Chest CT, axial plane, 120 kVp, kernel BONE. Slice 95/258 from the bottom of the scan; thickness 1.25 mm; image width 392 mm.
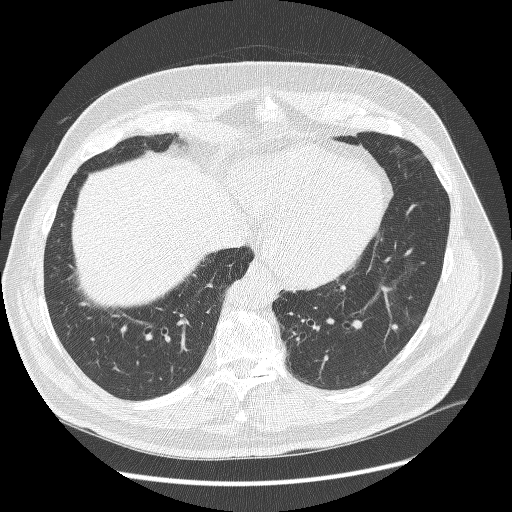
Pulmonary nodule at left=391, top=324, right=398, bottom=331 (box = the union of the readers' outlines on this slice), outlined by all four readers; longest diameter on this slice 5.7 mm on average over the four outlines (5.5–6.2 mm). Ratings, by the readers' most common answer with dissent counted, for the whole nodule: texture split among the readers: 4/5 (two), 5/5 (solid) (two); margin 4/5 by three of four readers; the rest gave 5/5 (circumscribed) (one); sphericity 5/5 (round) by two of four readers; the rest gave 3/5 (ovoid) (one), 4/5 (one); calcification absent, all four readers agreeing; internal structure soft tissue from all four readers; subtlety split among the readers: 2/5 (one), 3/5 (one), 4/5 (one), 5/5 (one); most readers (three of four) put malignancy likelihood at 3/5, others 2/5 (one). Scale key (1–5): texture non-solid→solid, margin indistinct→circumscribed, sphericity linear→round, subtlety extremely subtle→obvious, malignancy likelihood highly unlikely→highly suspicious of cancer. Box edges are in pixels from the top-left corner of the image.